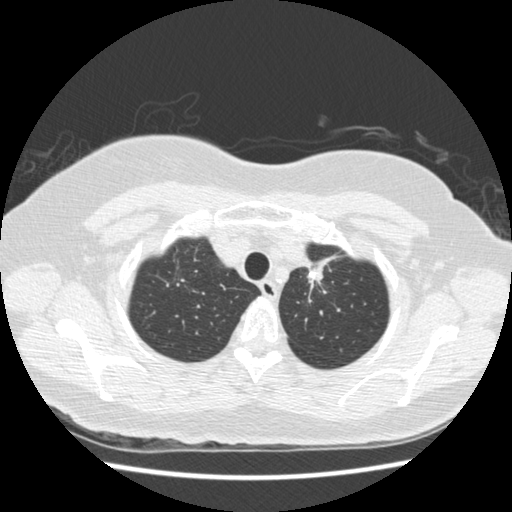
Chest CT, axial plane, 120 kVp, kernel STANDARD. Slice 371/445 from the bottom of the scan; thickness 1.25 mm; image width 330 mm.
Pulmonary nodule outlined by one of the four readers; box left=308, top=263, right=322, bottom=289 (that reader's outline on this slice); longest diameter on this slice 17.4 mm. Ratings by that reader, for the whole nodule: texture 5/5 (solid); margin 2/5; sphericity 2/5; calcification absent; internal structure soft tissue; subtlety 5/5; malignancy likelihood 4/5. Scale key (1–5): texture non-solid→solid, margin indistinct→circumscribed, sphericity linear→round, subtlety extremely subtle→obvious, malignancy likelihood highly unlikely→highly suspicious of cancer. Box edges are in pixels from the top-left corner of the image.